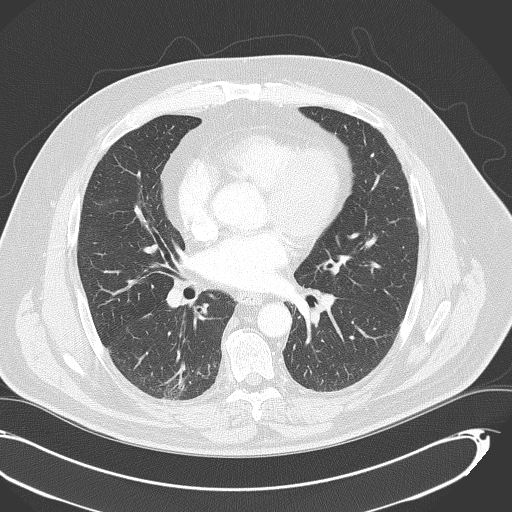
Slice 191/333 of a chest CT, counting up from the lowest; image width 397 mm, slice thickness 2.00 mm. Pulmonary nodule outlined by three of the four readers, one of them on this slice; box left=125, top=327, right=129, bottom=333 (the one reader's outline on this slice); longest diameter on this slice 5.2 mm. The readers' ratings, as ranges where they differ, for the whole nodule: texture from 4/5 to 5/5 (solid) across the three readers; margin from 3/5 to 5/5 (circumscribed) across the three readers; sphericity 3/5 (ovoid), all three readers agreeing; calcification absent, all three readers agreeing; internal structure soft tissue, all three readers agreeing; subtlety from 2/5 to 5/5 across the three readers; malignancy likelihood 2/5 from all three readers. Scale key (1–5): texture non-solid→solid, margin indistinct→circumscribed, sphericity linear→round, subtlety extremely subtle→obvious, malignancy likelihood highly unlikely→highly suspicious of cancer. Box edges are in pixels from the top-left corner of the image.
Tube voltage 120 kVp; convolution kernel B70f.